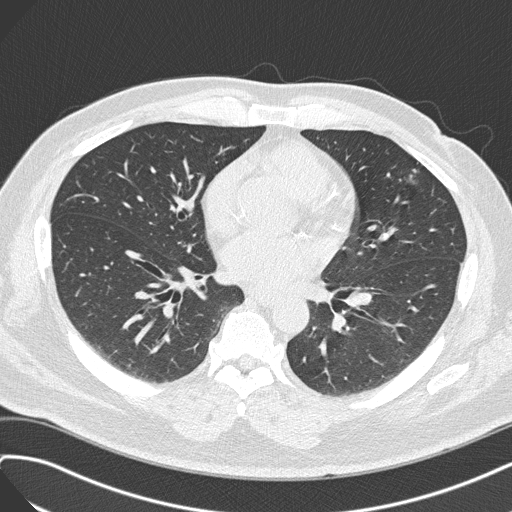
Axial chest CT slice 154 of 308 (counted from the lowest slice); tube voltage 120 kVp, convolution kernel B45f; slices 1.00 mm thick, image width 360 mm.
Pulmonary nodule, outlined by all four readers, three of them on this slice. Box on this slice left=406, top=169, right=418, bottom=185, the union of the readers' outlines on this slice; longest diameter on this slice 8.9–12.1 mm across the three outlines. Ratings across the readers, for the whole nodule: texture 5/5 (solid), all four readers agreeing; margin from 4/5 to 5/5 (circumscribed) across the four readers; sphericity from 3/5 (ovoid) to 5/5 (round) across the four readers; calcification absent from all four readers; internal structure soft tissue from all four readers; subtlety 5/5, all four readers agreeing; malignancy likelihood from 3/5 to 5/5 across the four readers. Scale key (1–5): texture non-solid→solid, margin indistinct→circumscribed, sphericity linear→round, subtlety extremely subtle→obvious, malignancy likelihood highly unlikely→highly suspicious of cancer. Box edges are in pixels from the top-left corner of the image.